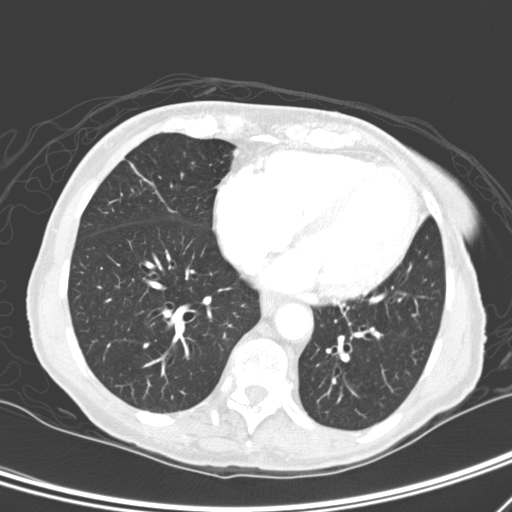
Axial chest CT slice 109 of 276 (counted from the lowest slice); 2.00 mm thick, image width 316 mm. Pulmonary nodule, outlined by all four readers, one of them on this slice. Box on this slice left=402, top=330, right=406, bottom=335, the one reader's outline on this slice; longest diameter on this slice 3.6 mm. Ratings across the readers, for the whole nodule: texture from 1/5 (non-solid) to 5/5 (solid) across the four readers; margin from 1/5 (indistinct) to 5/5 (circumscribed) across the four readers; sphericity from 2/5 to 4/5 across the four readers; calcification absent, all four readers agreeing; internal structure soft tissue, all four readers agreeing; subtlety rated between 2 and 4 out of 5 by the four readers; malignancy likelihood 2–4/5 (the readers disagree). Scale key (1–5): texture non-solid→solid, margin indistinct→circumscribed, sphericity linear→round, subtlety extremely subtle→obvious, malignancy likelihood highly unlikely→highly suspicious of cancer. Box edges are in pixels from the top-left corner of the image.
Acquired at 120 kVp and reconstructed with the D kernel.